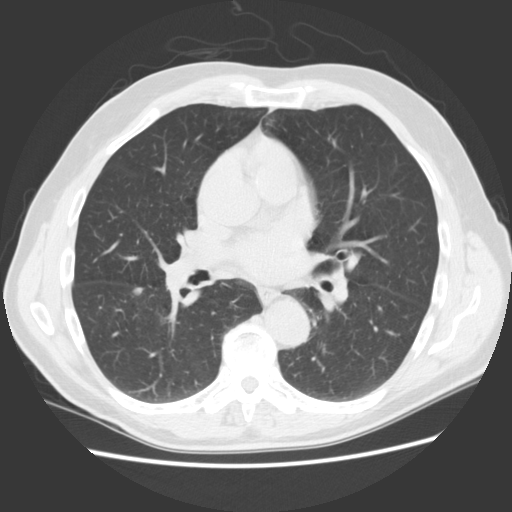
This is axial slice 84 of 157 (slice 1 is the lowest) of a chest CT; the image is 360 mm wide and the slice is 2.50 mm thick. Pulmonary nodule, outlined by all four readers. Box on this slice left=132, top=287, right=143, bottom=296, the union of the readers' outlines on this slice; the four outlines give a longest diameter on this slice between 6.0 and 8.0 mm. The readers' ratings, as ranges where they differ, for the whole nodule: texture 5/5 (solid) from all four readers; margin from 4/5 to 5/5 (circumscribed) across the four readers; sphericity from 3/5 (ovoid) to 4/5 across the four readers; calcification absent from all four readers; internal structure soft tissue, all four readers agreeing; subtlety rated between 2 and 5 out of 5 by the four readers; malignancy likelihood 1–3/5 (the readers disagree). Scale key (1–5): texture non-solid→solid, margin indistinct→circumscribed, sphericity linear→round, subtlety extremely subtle→obvious, malignancy likelihood highly unlikely→highly suspicious of cancer. Box edges are in pixels from the top-left corner of the image.
Tube voltage 120 kVp; convolution kernel STANDARD.